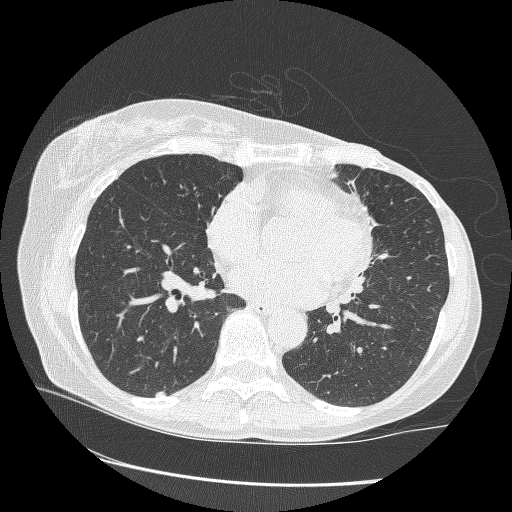
This is axial slice 134 of 265 (slice 1 is the lowest) of a chest CT; the image is 340 mm wide and the slice is 1.25 mm thick. Pulmonary nodule at left=155, top=392, right=167, bottom=398 (box = the union of the readers' outlines on this slice), outlined by three of the four readers; longest diameter on this slice 7.3 mm on average over the three outlines (6.3–7.8 mm). Ratings, by the readers' most common answer with dissent counted, for the whole nodule: texture 5/5 (solid), all three readers agreeing; most readers (two of three) put margin at 5/5 (circumscribed), others 4/5 (one); sphericity 3/5 (ovoid) by two of three readers; the rest gave 2/5 (one); calcification absent, all three readers agreeing; internal structure soft tissue, all three readers agreeing; subtlety 4/5 from all three readers; malignancy likelihood 3/5 by two of three readers; the rest gave 2/5 (one). Scale key (1–5): texture non-solid→solid, margin indistinct→circumscribed, sphericity linear→round, subtlety extremely subtle→obvious, malignancy likelihood highly unlikely→highly suspicious of cancer. Box edges are in pixels from the top-left corner of the image.
Acquired at 120 kVp and reconstructed with the BONE kernel.